Chest CT, axial plane, 120 kVp, kernel STANDARD. Slice 356/503 from the bottom of the scan; thickness 1.25 mm; image width 380 mm.
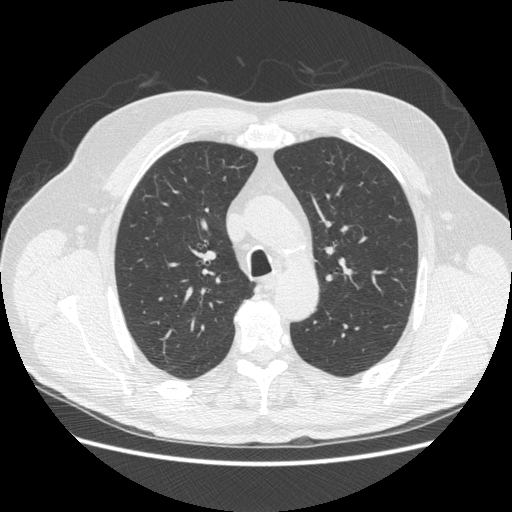
Pulmonary nodule at left=156, top=216, right=163, bottom=226 (box = the union of the readers' outlines on this slice), outlined by all four readers; median longest diameter on this slice 6.4 mm (readers' outlines 5.7–8.5 mm). Median ratings and the readers' spread, for the whole nodule: median texture 1/5 (non-solid) (readers ranged 1/5 (non-solid) to 3/5 (part-solid)); margin 3.5/5 at the median of four readers, spread 2/5 to 5/5 (circumscribed); sphericity 4.5/5 at the median of four readers, spread 4/5 to 5/5 (round); calcification absent from all four readers; internal structure soft tissue from all four readers; median subtlety 1.5/5 (readers ranged 1–5); malignancy likelihood 3/5 at the median of four readers, spread 2–4. Scale key (1–5): texture non-solid→solid, margin indistinct→circumscribed, sphericity linear→round, subtlety extremely subtle→obvious, malignancy likelihood highly unlikely→highly suspicious of cancer. Box edges are in pixels from the top-left corner of the image.